Axial chest CT slice 74 of 148 (counted from the lowest slice); tube voltage 120 kVp, convolution kernel STANDARD; slices 2.50 mm thick, image width 360 mm.
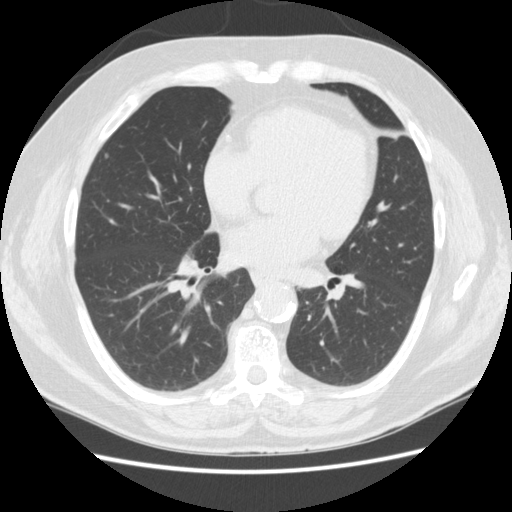
Pulmonary nodule, outlined by all four readers. Box on this slice left=104, top=153, right=110, bottom=159, the union of the readers' outlines on this slice; longest diameter on this slice 4.1 mm on average over the four outlines (3.5–5.0 mm). Ratings, by the readers' most common answer with dissent counted, for the whole nodule: texture 5/5 (solid) by three of four readers; the rest gave 4/5 (one); most readers (three of four) put margin at 5/5 (circumscribed), others 4/5 (one); sphericity 5/5 (round), all four readers agreeing; calcification absent from all four readers; internal structure soft tissue from all four readers; subtlety 3/5 by two of four readers; the rest gave 4/5 (one), 5/5 (one); most readers (three of four) put malignancy likelihood at 2/5, others 1/5 (one). Scale key (1–5): texture non-solid→solid, margin indistinct→circumscribed, sphericity linear→round, subtlety extremely subtle→obvious, malignancy likelihood highly unlikely→highly suspicious of cancer. Box edges are in pixels from the top-left corner of the image.